Chest CT, axial plane, 120 kVp, kernel STANDARD. Slice 333/481 from the bottom of the scan; thickness 1.25 mm; image width 340 mm.
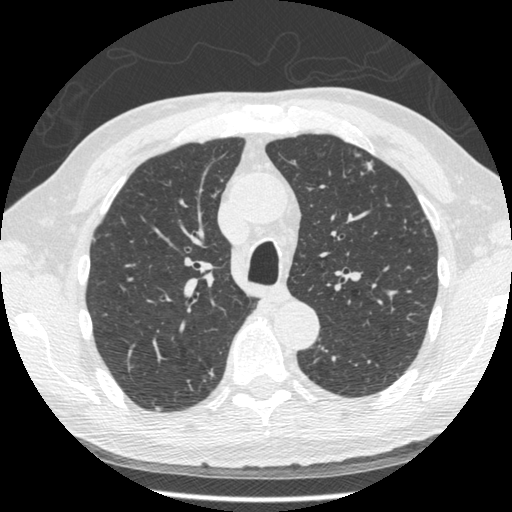
Pulmonary nodule at left=362, top=159, right=375, bottom=173 (box = the union of the readers' outlines on this slice), outlined by two of the four readers; the two outlines give a longest diameter on this slice between 10.1 and 11.3 mm. Ratings across the readers, for the whole nodule: texture from 2/5 to 4/5 across the two readers; margin from 1/5 (indistinct) to 4/5 across the two readers; sphericity from 2/5 to 3/5 (ovoid) across the two readers; calcification absent, both readers agreeing; internal structure soft tissue, both readers agreeing; subtlety from 2/5 to 4/5 across the two readers; malignancy likelihood from 1/5 to 3/5 across the two readers. Scale key (1–5): texture non-solid→solid, margin indistinct→circumscribed, sphericity linear→round, subtlety extremely subtle→obvious, malignancy likelihood highly unlikely→highly suspicious of cancer. Box edges are in pixels from the top-left corner of the image.